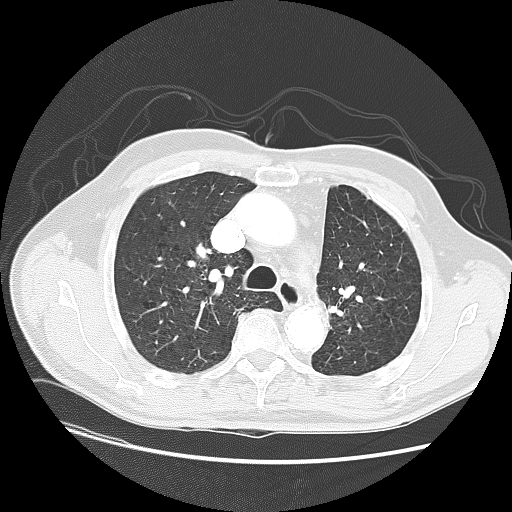
This is axial slice 92 of 133 (slice 1 is the lowest) of a chest CT; the image is 380 mm wide and the slice is 2.50 mm thick. No nodule of 3 mm or larger was outlined by any of the four readers on this slice.
Acquired at 120 kVp and reconstructed with the LUNG kernel.